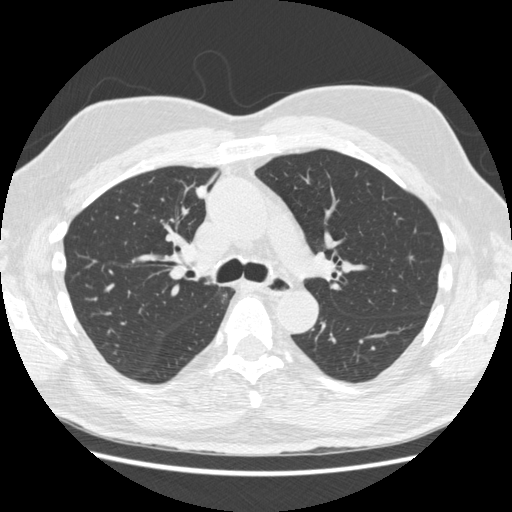
Axial chest CT slice 337 of 557 (counted from the lowest slice); tube voltage 120 kVp, convolution kernel STANDARD; slices 1.25 mm thick, image width 360 mm.
Pulmonary nodule, outlined by all four readers. Box on this slice left=195, top=184, right=208, bottom=200, the union of the readers' outlines on this slice; median longest diameter on this slice 10.8 mm (readers' outlines 9.2–11.3 mm). Median ratings and the readers' spread, for the whole nodule: texture 5/5 (solid), all four readers agreeing; margin 4/5 at the median of four readers, spread 4/5 to 5/5 (circumscribed); sphericity 3/5 (ovoid) from all four readers; calcification absent, all four readers agreeing; internal structure soft tissue from all four readers; median subtlety 4.5/5 (readers ranged 3–5); malignancy likelihood 2.5/5 at the median of four readers, spread 1–4. Scale key (1–5): texture non-solid→solid, margin indistinct→circumscribed, sphericity linear→round, subtlety extremely subtle→obvious, malignancy likelihood highly unlikely→highly suspicious of cancer. Box edges are in pixels from the top-left corner of the image.